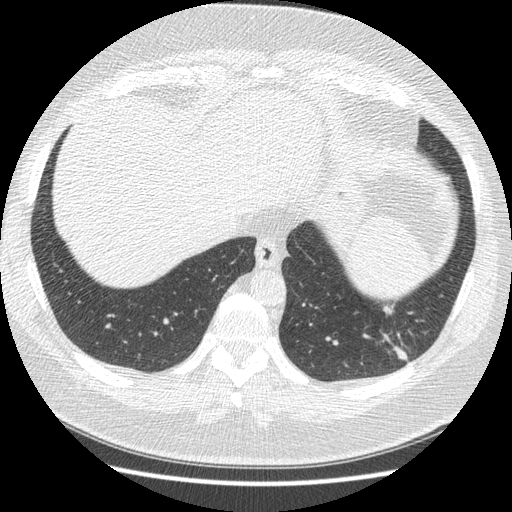
Slice 70/421 of a chest CT, counting up from the lowest; image width 360 mm, slice thickness 1.25 mm. Pulmonary nodule at left=382, top=306, right=408, bottom=360 (box = the union of the readers' outlines on this slice), outlined four times (the source holds four more outlines, not used); longest diameter on this slice 21.4 mm on average over the four outlines (10.4–40.5 mm). The readers' prevailing ratings and who disagreed, for the whole nodule: most readers (three of four) put texture at 5/5 (solid), others 4/5 (one); most readers (three of four) put margin at 4/5, others 3/5 (one); sphericity 2/5 by two of four readers; the rest gave 3/5 (ovoid) (one), 4/5 (one); calcification absent, all four readers agreeing; internal structure soft tissue, all four readers agreeing; most readers (three of four) put subtlety at 5/5, others 4/5 (one); malignancy likelihood split among the readers: 2/5 (one), 3/5 (one), 4/5 (one), 5/5 (one). Scale key (1–5): texture non-solid→solid, margin indistinct→circumscribed, sphericity linear→round, subtlety extremely subtle→obvious, malignancy likelihood highly unlikely→highly suspicious of cancer. Box edges are in pixels from the top-left corner of the image.
Acquired at 120 kVp and reconstructed with the STANDARD kernel.